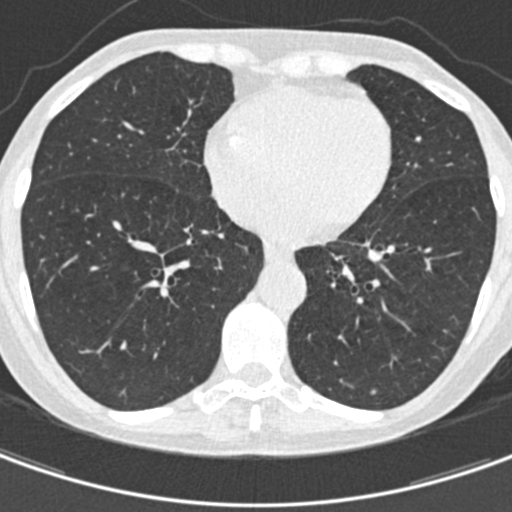
This is axial slice 175 of 429 (slice 1 is the lowest) of a chest CT; the image is 275 mm wide and the slice is 0.75 mm thick. Pulmonary nodule at left=371, top=390, right=376, bottom=394 (box = the one reader's outline on this slice), outlined by two of the four readers, one of them on this slice; longest diameter on this slice 3.1 mm. Ratings, by the readers' most common answer with dissent counted, for the whole nodule: texture split among the readers: 3/5 (part-solid) (one), 5/5 (solid) (one); margin split among the readers: 3/5 (one), 5/5 (circumscribed) (one); sphericity split among the readers: 4/5 (one), 5/5 (round) (one); calcification absent, both readers agreeing; internal structure soft tissue, both readers agreeing; subtlety split among the readers: 3/5 (one), 4/5 (one); malignancy likelihood split among the readers: 2/5 (one), 3/5 (one). Scale key (1–5): texture non-solid→solid, margin indistinct→circumscribed, sphericity linear→round, subtlety extremely subtle→obvious, malignancy likelihood highly unlikely→highly suspicious of cancer. Box edges are in pixels from the top-left corner of the image.
Acquired at 120 kVp and reconstructed with the B30f kernel.